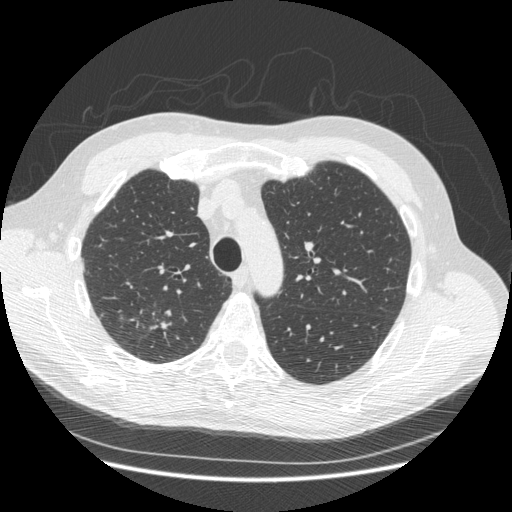
One axial slice (364 of 493, counting up from the lowest) of a chest CT acquired at 120 kVp with the STANDARD kernel; the image is 380 mm wide and the slice is 1.25 mm thick.
Pulmonary nodule at left=161, top=322, right=166, bottom=329 (box = the one reader's outline on this slice), outlined by three of the four readers, one of them on this slice; longest diameter on this slice 6.4 mm. Ratings, median across the readers with their spread, for the whole nodule: median texture 4/5 (readers ranged 4/5 to 5/5 (solid)); margin 3/5 from all three readers; sphericity 2/5 at the median of three readers, spread 2/5 to 4/5; calcification absent from all three readers; internal structure soft tissue from all three readers; subtlety 3/5 at the median of three readers, spread 2–5; malignancy likelihood 4/5 at the median of three readers, spread 2–4. Scale key (1–5): texture non-solid→solid, margin indistinct→circumscribed, sphericity linear→round, subtlety extremely subtle→obvious, malignancy likelihood highly unlikely→highly suspicious of cancer. Box edges are in pixels from the top-left corner of the image.